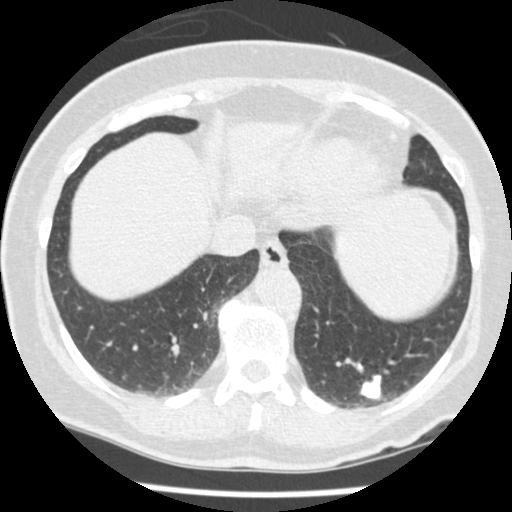
Axial chest CT slice 127 of 465 (counted from the lowest slice); tube voltage 120 kVp, convolution kernel STANDARD; slices 1.25 mm thick, image width 300 mm.
Pulmonary nodule outlined by all four readers; box left=358, top=374, right=382, bottom=400 (the union of the readers' outlines on this slice); longest diameter on this slice 15.8 mm on average over the four outlines (12.9–18.3 mm). Ratings, by the readers' most common answer with dissent counted, for the whole nodule: texture 5/5 (solid), all four readers agreeing; margin 4/5 by two of four readers; the rest gave 3/5 (one), 5/5 (circumscribed) (one); sphericity 4/5 by three of four readers; the rest gave 3/5 (ovoid) (one); calcification absent by two of four readers, solid calcification (one), central calcification (one); internal structure soft tissue from all four readers; subtlety 5/5, all four readers agreeing; malignancy likelihood 1/5 by two of four readers; the rest gave 4/5 (one), 5/5 (one). Scale key (1–5): texture non-solid→solid, margin indistinct→circumscribed, sphericity linear→round, subtlety extremely subtle→obvious, malignancy likelihood highly unlikely→highly suspicious of cancer. Box edges are in pixels from the top-left corner of the image.